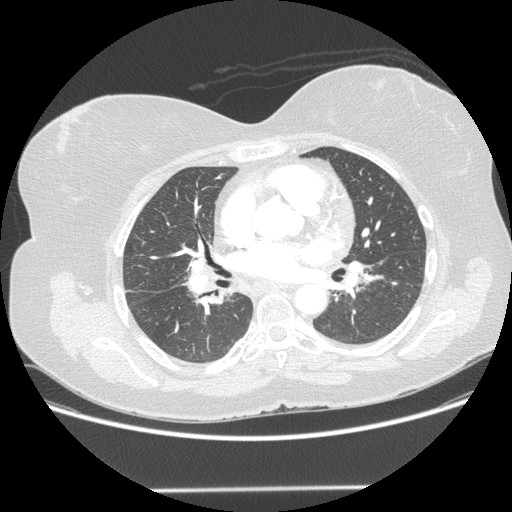
Axial chest CT slice 108 of 214 (counted from the lowest slice); tube voltage 120 kVp, convolution kernel STANDARD; slices 1.25 mm thick, image width 400 mm.
No nodule of 3 mm or larger was outlined by any of the four readers on this slice.